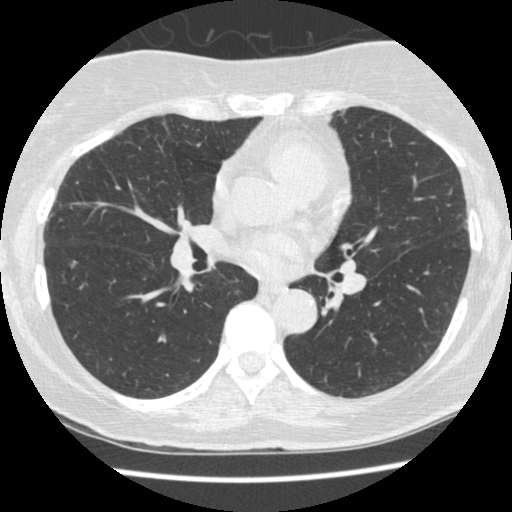
Chest CT, axial plane, 120 kVp, kernel STANDARD. Slice 250/481 from the bottom of the scan; thickness 1.25 mm; image width 310 mm.
Pulmonary nodule, outlined by three of the four readers, two of them on this slice. Box on this slice left=70, top=262, right=75, bottom=268, the union of the readers' outlines on this slice; longest diameter on this slice 3.0–3.8 mm across the two outlines. The readers' ratings, as ranges where they differ, for the whole nodule: texture 5/5 (solid), all three readers agreeing; margin from 4/5 to 5/5 (circumscribed) across the three readers; sphericity from 3/5 (ovoid) to 4/5 across the three readers; calcification absent, all three readers agreeing; internal structure soft tissue from all three readers; subtlety 4/5, all three readers agreeing; malignancy likelihood 3/5, all three readers agreeing. Scale key (1–5): texture non-solid→solid, margin indistinct→circumscribed, sphericity linear→round, subtlety extremely subtle→obvious, malignancy likelihood highly unlikely→highly suspicious of cancer. Box edges are in pixels from the top-left corner of the image.